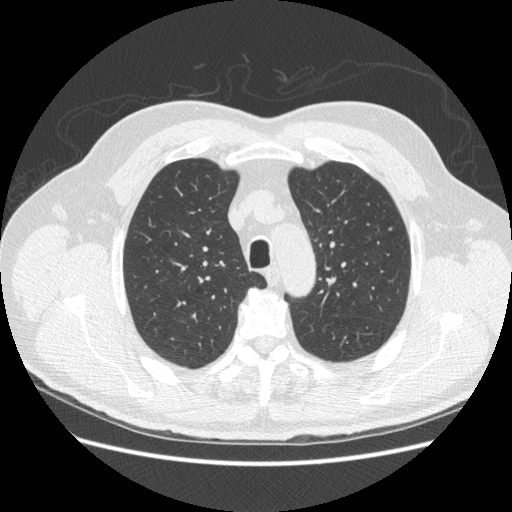
Slice 386/503 of a chest CT, counting up from the lowest; image width 380 mm, slice thickness 1.25 mm. Pulmonary nodule at left=388, top=227, right=393, bottom=231 (box = that reader's outline on this slice), outlined by one of the four readers; longest diameter on this slice 4.3 mm. That reader's ratings, for the whole nodule: texture 4/5; margin 4/5; sphericity 2/5; calcification absent; internal structure soft tissue; subtlety 3/5; malignancy likelihood 4/5. Scale key (1–5): texture non-solid→solid, margin indistinct→circumscribed, sphericity linear→round, subtlety extremely subtle→obvious, malignancy likelihood highly unlikely→highly suspicious of cancer. Box edges are in pixels from the top-left corner of the image.
Scan settings: 120 kVp, STANDARD reconstruction kernel.